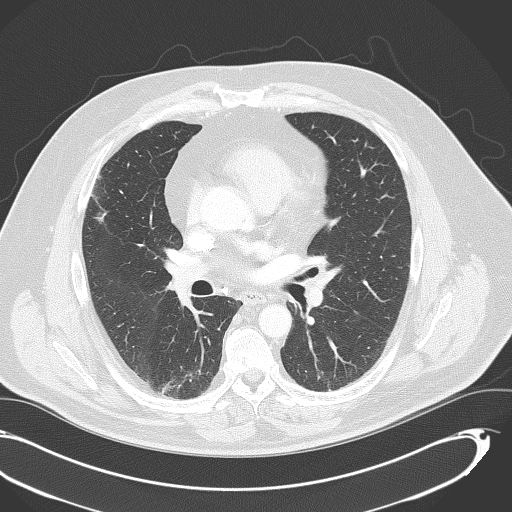
One axial slice (206 of 333, counting up from the lowest) of a chest CT acquired at 120 kVp with the B70f kernel; the image is 397 mm wide and the slice is 2.00 mm thick.
Pulmonary nodule, outlined by all four readers, two of them on this slice. Box on this slice left=95, top=212, right=102, bottom=221, the union of the readers' outlines on this slice; longest diameter on this slice 6.3 mm on average over the two outlines (5.5–7.1 mm). Ratings, by the readers' most common answer with dissent counted, for the whole nodule: texture 5/5 (solid), all four readers agreeing; most readers (three of four) put margin at 4/5, others 5/5 (circumscribed) (one); sphericity 5/5 (round) by three of four readers; the rest gave 4/5 (one); calcification absent by three of four readers, non-central calcification (one); internal structure soft tissue, all four readers agreeing; subtlety 5/5 by two of four readers; the rest gave 3/5 (one), 4/5 (one); malignancy likelihood 4/5 by two of four readers; the rest gave 1/5 (one), 3/5 (one). Scale key (1–5): texture non-solid→solid, margin indistinct→circumscribed, sphericity linear→round, subtlety extremely subtle→obvious, malignancy likelihood highly unlikely→highly suspicious of cancer. Box edges are in pixels from the top-left corner of the image.